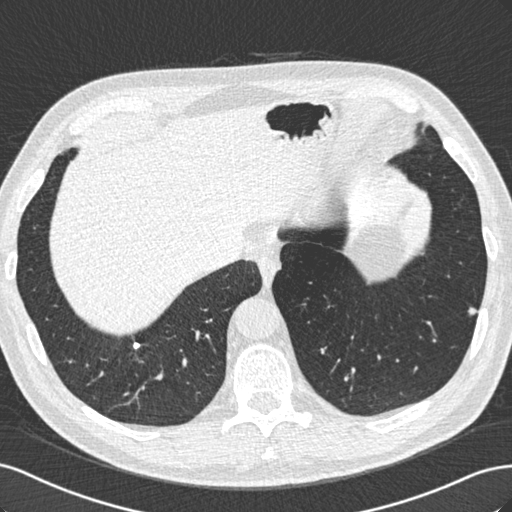
Axial chest CT slice 192 of 529 (counted from the lowest slice); 0.75 mm thick, image width 360 mm. Two pulmonary nodules are outlined on this slice; from the image's left to its right: (1) Pulmonary nodule outlined by two of the four readers; box left=132, top=341, right=141, bottom=350 (the union of the readers' outlines on this slice); longest diameter on this slice 7.0 mm on average over the two outlines (6.9–7.0 mm). The readers' prevailing ratings and who disagreed, for the whole nodule: texture 5/5 (solid) from both readers; margin 5/5 (circumscribed) from both readers; sphericity split among the readers: 4/5 (one), 5/5 (round) (one); calcification solid calcification, both readers agreeing; internal structure soft tissue from both readers; subtlety split among the readers: 4/5 (one), 5/5 (one); malignancy likelihood 1/5 from both readers. (2) Pulmonary nodule outlined by three of the four readers; box left=468, top=306, right=477, bottom=316 (the union of the readers' outlines on this slice); median longest diameter on this slice 6.0 mm (readers' outlines 4.4–7.6 mm). Median ratings and the readers' spread, for the whole nodule: texture 5/5 (solid) at the median of three readers, spread 4/5 to 5/5 (solid); median margin 5/5 (circumscribed) (readers ranged 4/5 to 5/5 (circumscribed)); sphericity 5/5 (round), all three readers agreeing; calcification absent from all three readers; internal structure soft tissue, all three readers agreeing; median subtlety 4/5 (readers ranged 3–5); median malignancy likelihood 3/5 (readers ranged 2–4). Scale key (1–5): texture non-solid→solid, margin indistinct→circumscribed, sphericity linear→round, subtlety extremely subtle→obvious, malignancy likelihood highly unlikely→highly suspicious of cancer. Box edges are in pixels from the top-left corner of the image.
Tube voltage 120 kVp; convolution kernel B30f.